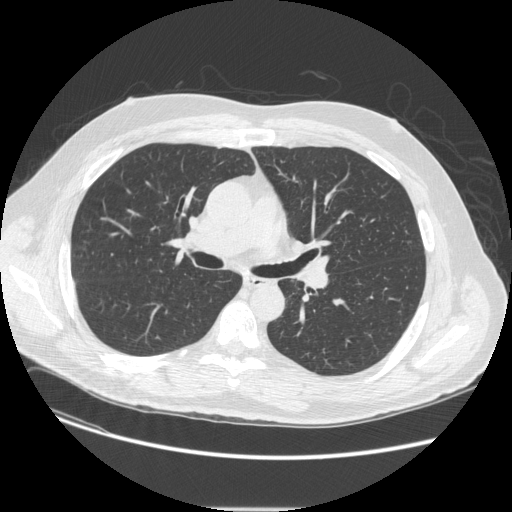
Axial chest CT slice 270 of 461 (counted from the lowest slice); tube voltage 120 kVp, convolution kernel STANDARD; slices 1.25 mm thick, image width 400 mm.
The readers outlined no nodule of 3 mm or more on this slice.